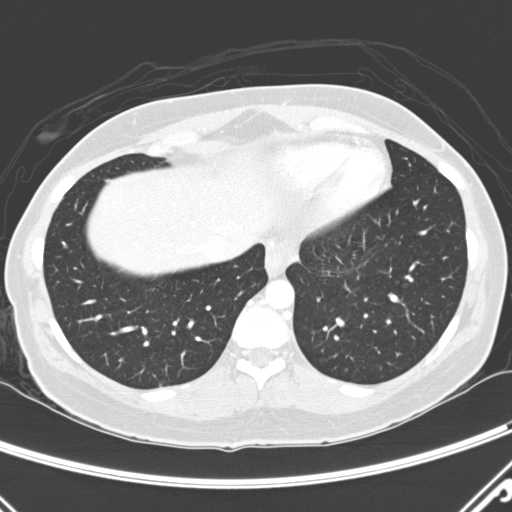
One axial slice (78 of 290, counting up from the lowest) of a chest CT acquired at 120 kVp with the D kernel; the image is 332 mm wide and the slice is 2.00 mm thick.
Pulmonary nodule, outlined by two of the four readers. Box on this slice left=63, top=245, right=68, bottom=249, the union of the readers' outlines on this slice; the two outlines give a longest diameter on this slice between 3.2 and 3.5 mm. Ratings across the readers, for the whole nodule: texture 5/5 (solid), both readers agreeing; margin 5/5 (circumscribed), both readers agreeing; sphericity from 4/5 to 5/5 (round) across the two readers; calcification absent, both readers agreeing; internal structure soft tissue from both readers; subtlety rated between 4 and 5 out of 5 by the two readers; malignancy likelihood 3/5 from both readers. Scale key (1–5): texture non-solid→solid, margin indistinct→circumscribed, sphericity linear→round, subtlety extremely subtle→obvious, malignancy likelihood highly unlikely→highly suspicious of cancer. Box edges are in pixels from the top-left corner of the image.